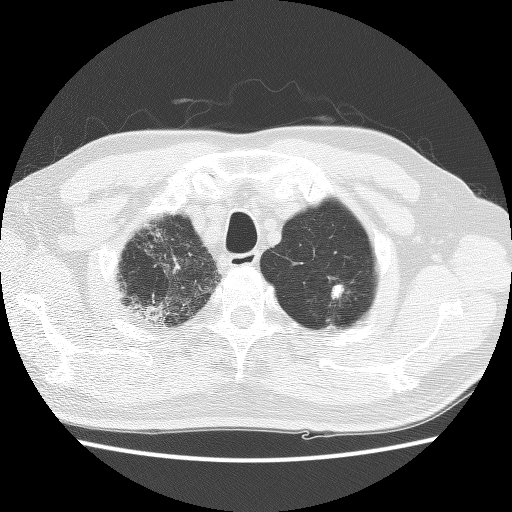
Axial chest CT slice 112 of 129 (counted from the lowest slice); tube voltage 140 kVp, convolution kernel BONE; slices 2.50 mm thick, image width 330 mm.
Pulmonary nodule at left=331, top=283, right=344, bottom=300 (box = the union of the readers' outlines on this slice), outlined by all four readers; longest diameter on this slice 9.9 mm on average over the four outlines (8.4–11.1 mm). The readers' prevailing ratings and who disagreed, for the whole nodule: texture split among the readers: 4/5 (two), 5/5 (solid) (two); margin split among the readers: 2/5 (one), 3/5 (one), 4/5 (one), 5/5 (circumscribed) (one); sphericity 4/5 by two of four readers; the rest gave 2/5 (one), 3/5 (ovoid) (one); calcification split among the readers: absent (two), central calcification (two); internal structure soft tissue, all four readers agreeing; subtlety split among the readers: 4/5 (two), 5/5 (two); malignancy likelihood 1/5 by two of four readers; the rest gave 3/5 (one), 5/5 (one). Scale key (1–5): texture non-solid→solid, margin indistinct→circumscribed, sphericity linear→round, subtlety extremely subtle→obvious, malignancy likelihood highly unlikely→highly suspicious of cancer. Box edges are in pixels from the top-left corner of the image.